One axial slice (47 of 127, counting up from the lowest) of a chest CT acquired at 130 kVp with the B31s kernel; the image is 342 mm wide and the slice is 3.00 mm thick.
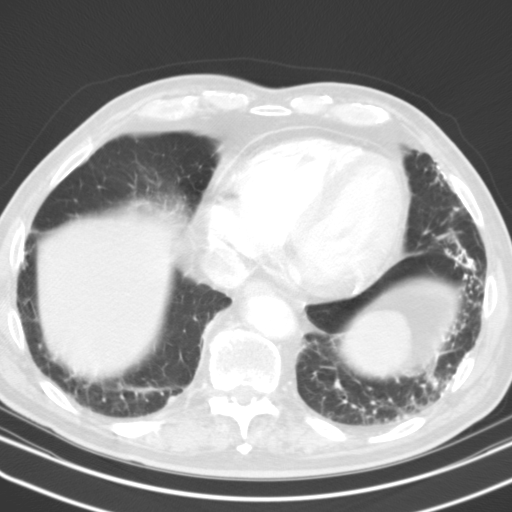
Pulmonary nodule, outlined by two of the four readers, one of them on this slice. Box on this slice left=166, top=396, right=172, bottom=402, the one reader's outline on this slice; longest diameter on this slice 5.7 mm. Ratings, by the readers' most common answer with dissent counted, for the whole nodule: texture 5/5 (solid), both readers agreeing; margin 4/5, both readers agreeing; sphericity split among the readers: 2/5 (one), 3/5 (ovoid) (one); calcification absent, both readers agreeing; internal structure soft tissue, both readers agreeing; subtlety 5/5, both readers agreeing; malignancy likelihood split among the readers: 2/5 (one), 3/5 (one). Scale key (1–5): texture non-solid→solid, margin indistinct→circumscribed, sphericity linear→round, subtlety extremely subtle→obvious, malignancy likelihood highly unlikely→highly suspicious of cancer. Box edges are in pixels from the top-left corner of the image.